One axial slice (147 of 426, counting up from the lowest) of a chest CT acquired at 120 kVp with the STANDARD kernel; the image is 380 mm wide and the slice is 1.25 mm thick.
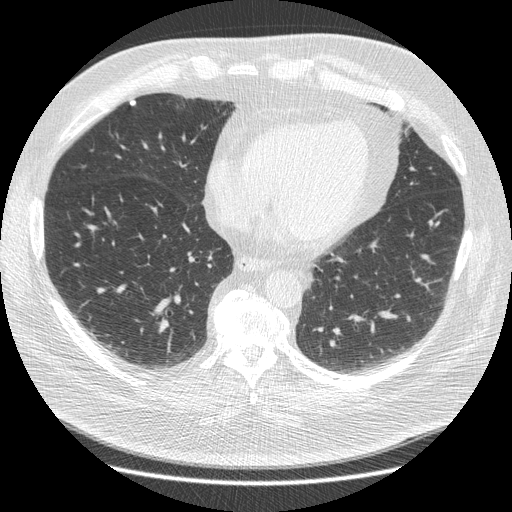
Pulmonary nodule, outlined by three of the four readers. Box on this slice left=129, top=99, right=137, bottom=106, the union of the readers' outlines on this slice; median longest diameter on this slice 6.0 mm (readers' outlines 5.4–6.1 mm). Ratings, median across the readers with their spread, for the whole nodule: texture 5/5 (solid) from all three readers; margin 5/5 (circumscribed) from all three readers; median sphericity 3/5 (ovoid) (readers ranged 3/5 (ovoid) to 5/5 (round)); calcification: solid calcification (two), absent (one); internal structure soft tissue from all three readers; subtlety 4/5 at the median of three readers, spread 4–5; median malignancy likelihood 1/5 (readers ranged 1–3). Scale key (1–5): texture non-solid→solid, margin indistinct→circumscribed, sphericity linear→round, subtlety extremely subtle→obvious, malignancy likelihood highly unlikely→highly suspicious of cancer. Box edges are in pixels from the top-left corner of the image.